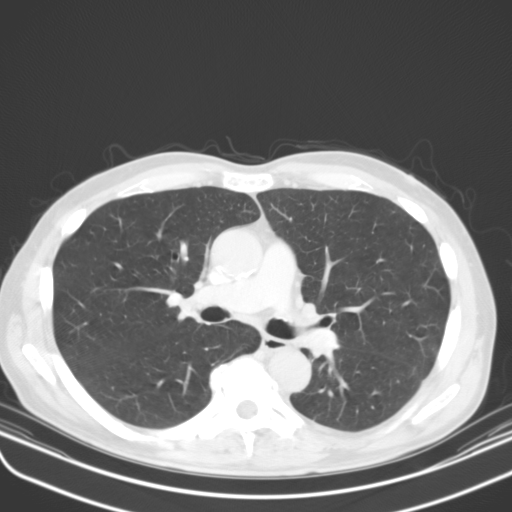
One axial slice (85 of 135, counting up from the lowest) of a chest CT acquired at 130 kVp with the B31s kernel; the image is 364 mm wide and the slice is 3.00 mm thick.
The readers outlined no nodule of 3 mm or more on this slice.